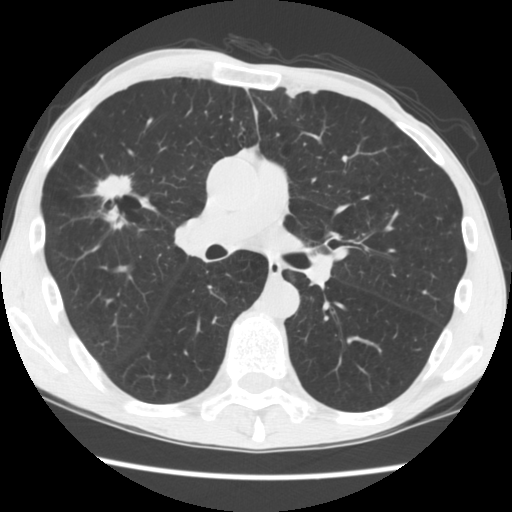
Axial slice 99 of 181 of a chest CT (slice 1 is the lowest), reconstructed with the STANDARD kernel at 120 kVp; 2.50 mm slice thickness and 330 mm image width.
Pulmonary nodule outlined by all four readers; box left=84, top=172, right=133, bottom=233 (the union of the readers' outlines on this slice); longest diameter on this slice 37.3 mm on average over the four outlines (34.5–40.0 mm). The readers' prevailing ratings and who disagreed, for the whole nodule: texture 4/5 by three of four readers; the rest gave 5/5 (solid) (one); margin 3/5 by two of four readers; the rest gave 2/5 (one), 4/5 (one); sphericity split among the readers: 2/5 (one), 3/5 (ovoid) (one), 4/5 (one), 5/5 (round) (one); calcification absent, all four readers agreeing; internal structure soft tissue from all four readers; subtlety 5/5 from all four readers; malignancy likelihood 5/5, all four readers agreeing. Scale key (1–5): texture non-solid→solid, margin indistinct→circumscribed, sphericity linear→round, subtlety extremely subtle→obvious, malignancy likelihood highly unlikely→highly suspicious of cancer. Box edges are in pixels from the top-left corner of the image.